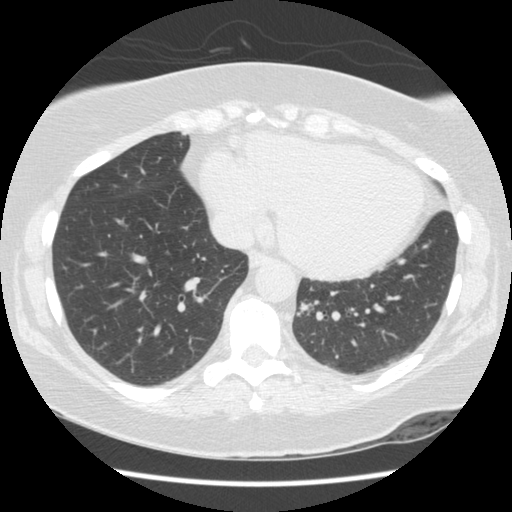
Axial chest CT slice 53 of 154 (counted from the lowest slice); tube voltage 120 kVp, convolution kernel STANDARD; slices 2.50 mm thick, image width 330 mm.
Pulmonary nodule at left=300, top=303, right=312, bottom=312 (box = that reader's outline on this slice), outlined by one of the four readers; longest diameter on this slice 8.4 mm. That reader's ratings, for the whole nodule: texture 4/5; margin 3/5; sphericity 2/5; calcification absent; internal structure soft tissue; subtlety 4/5; malignancy likelihood 1/5. Scale key (1–5): texture non-solid→solid, margin indistinct→circumscribed, sphericity linear→round, subtlety extremely subtle→obvious, malignancy likelihood highly unlikely→highly suspicious of cancer. Box edges are in pixels from the top-left corner of the image.